Axial chest CT slice 122 of 240 (counted from the lowest slice); tube voltage 120 kVp, convolution kernel BONE; slices 1.25 mm thick, image width 309 mm.
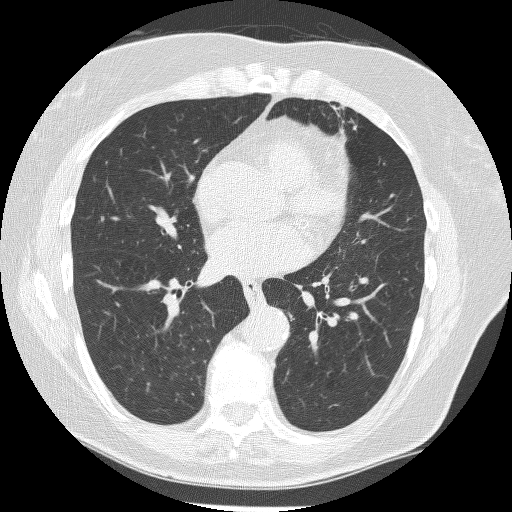
This slice carries no reader outline of a nodule 3 mm or larger.